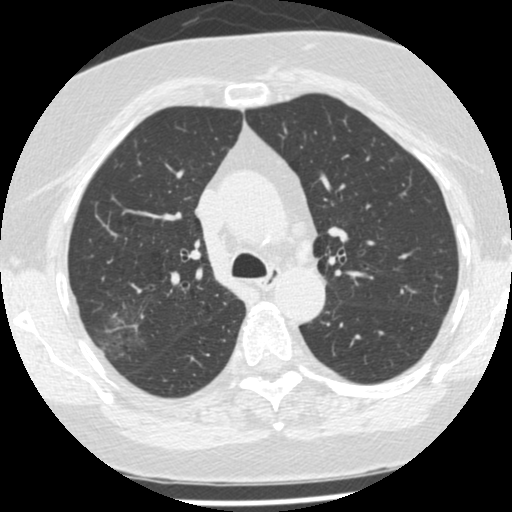
One axial slice (340 of 487, counting up from the lowest) of a chest CT acquired at 120 kVp with the STANDARD kernel; the image is 300 mm wide and the slice is 1.25 mm thick.
Pulmonary nodule at left=99, top=335, right=119, bottom=352 (box = the one reader's outline on this slice), outlined by two of the four readers, one of them on this slice; longest diameter on this slice 11.9 mm. Ratings, by the readers' most common answer with dissent counted, for the whole nodule: texture 3/5 (part-solid) from both readers; margin split among the readers: 1/5 (indistinct) (one), 2/5 (one); sphericity 4/5, both readers agreeing; calcification absent from both readers; internal structure soft tissue, both readers agreeing; subtlety 4/5 from both readers; malignancy likelihood split among the readers: 3/5 (one), 4/5 (one). Scale key (1–5): texture non-solid→solid, margin indistinct→circumscribed, sphericity linear→round, subtlety extremely subtle→obvious, malignancy likelihood highly unlikely→highly suspicious of cancer. Box edges are in pixels from the top-left corner of the image.